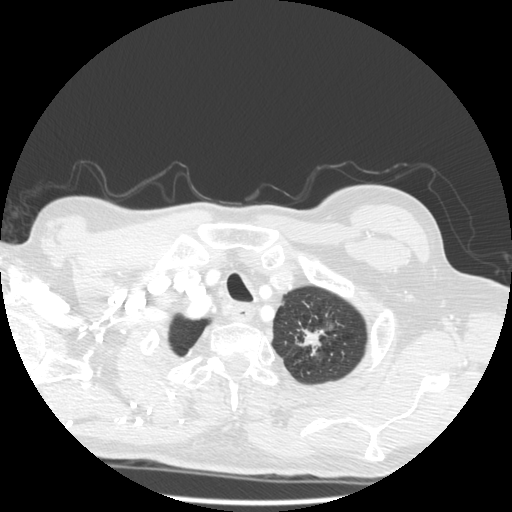
This is axial slice 469 of 501 (slice 1 is the lowest) of a chest CT; the image is 360 mm wide and the slice is 1.25 mm thick. Pulmonary nodule outlined by three of the four readers; box left=295, top=328, right=327, bottom=356 (the union of the readers' outlines on this slice); median longest diameter on this slice 16.0 mm (readers' outlines 12.6–23.4 mm). Ratings, median across the readers with their spread, for the whole nodule: median texture 5/5 (solid) (readers ranged 4/5 to 5/5 (solid)); median margin 3/5 (readers ranged 1/5 (indistinct) to 5/5 (circumscribed)); sphericity 3/5 (ovoid) at the median of three readers, spread 2/5 to 5/5 (round); calcification absent, all three readers agreeing; internal structure soft tissue from all three readers; subtlety 5/5 from all three readers; malignancy likelihood 5/5 at the median of three readers, spread 4–5. Scale key (1–5): texture non-solid→solid, margin indistinct→circumscribed, sphericity linear→round, subtlety extremely subtle→obvious, malignancy likelihood highly unlikely→highly suspicious of cancer. Box edges are in pixels from the top-left corner of the image.
Acquired at 140 kVp and reconstructed with the STANDARD kernel.